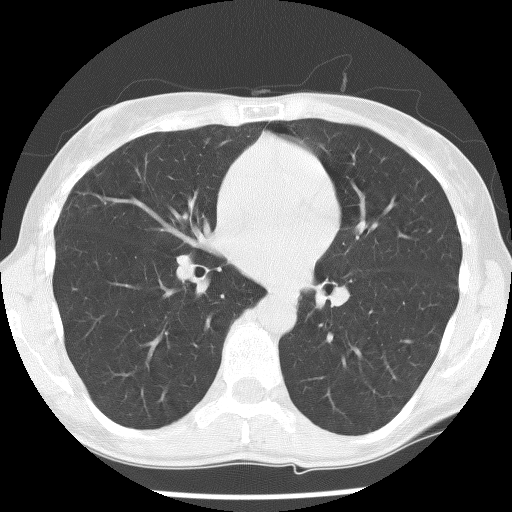
Chest CT, axial plane, 140 kVp, kernel BONE. Slice 68/135 from the bottom of the scan; thickness 2.50 mm; image width 285 mm.
No nodule 3 mm or larger was outlined here by any reader.